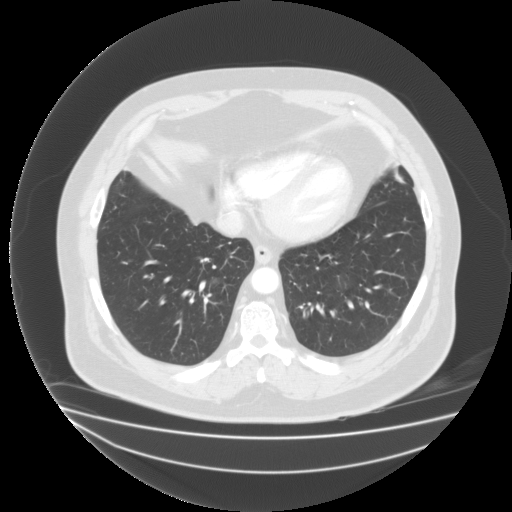
Chest CT, axial plane, 135 kVp, kernel FC03. Slice 67/183 from the bottom of the scan; thickness 2.00 mm; image width 484 mm.
Pulmonary nodule outlined by two of the four readers; box left=210, top=277, right=219, bottom=285 (the union of the readers' outlines on this slice); longest diameter on this slice 9.4–11.4 mm across the two outlines. Ratings across the readers, for the whole nodule: texture from 1/5 (non-solid) to 2/5 across the two readers; margin 2/5, both readers agreeing; sphericity from 3/5 (ovoid) to 4/5 across the two readers; calcification absent, both readers agreeing; internal structure split among the readers: soft tissue (one), fluid (one); subtlety 2–4/5 (the readers disagree); malignancy likelihood 3/5, both readers agreeing. Scale key (1–5): texture non-solid→solid, margin indistinct→circumscribed, sphericity linear→round, subtlety extremely subtle→obvious, malignancy likelihood highly unlikely→highly suspicious of cancer. Box edges are in pixels from the top-left corner of the image.